Chest CT, axial plane, 120 kVp, kernel D. Slice 214/266 from the bottom of the scan; thickness 1.00 mm; image width 342 mm.
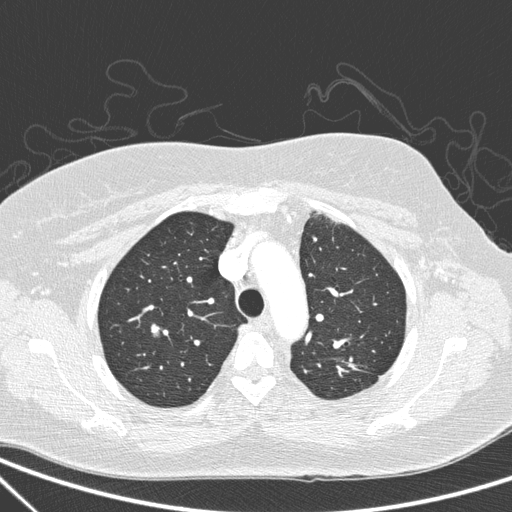
Pulmonary nodule outlined by all four readers; box left=151, top=323, right=160, bottom=337 (the union of the readers' outlines on this slice); longest diameter on this slice 8.3 mm on average over the four outlines (6.3–9.9 mm). The readers' prevailing ratings and who disagreed, for the whole nodule: texture 5/5 (solid) from all four readers; margin 3/5 by two of four readers; the rest gave 2/5 (one), 5/5 (circumscribed) (one); sphericity 4/5 by two of four readers; the rest gave 3/5 (ovoid) (one), 5/5 (round) (one); calcification absent, all four readers agreeing; internal structure soft tissue from all four readers; subtlety 5/5 from all four readers; most readers (three of four) put malignancy likelihood at 5/5, others 2/5 (one). Scale key (1–5): texture non-solid→solid, margin indistinct→circumscribed, sphericity linear→round, subtlety extremely subtle→obvious, malignancy likelihood highly unlikely→highly suspicious of cancer. Box edges are in pixels from the top-left corner of the image.